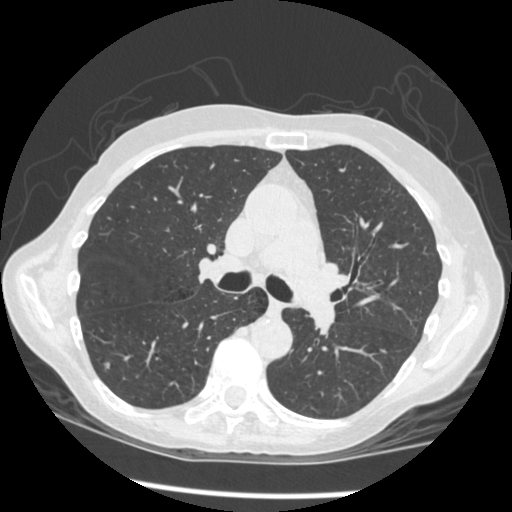
Chest CT, axial plane, 120 kVp, kernel STANDARD. Slice 276/461 from the bottom of the scan; thickness 1.25 mm; image width 330 mm.
Pulmonary nodule, outlined by three of the four readers. Box on this slice left=104, top=362, right=111, bottom=370, the union of the readers' outlines on this slice; the three outlines give a longest diameter on this slice between 5.0 and 6.9 mm. The readers' ratings, as ranges where they differ, for the whole nodule: texture from 4/5 to 5/5 (solid) across the three readers; margin from 3/5 to 5/5 (circumscribed) across the three readers; sphericity from 4/5 to 5/5 (round) across the three readers; calcification absent from all three readers; internal structure soft tissue from all three readers; subtlety rated between 2 and 4 out of 5 by the three readers; malignancy likelihood rated between 2 and 4 out of 5 by the three readers. Scale key (1–5): texture non-solid→solid, margin indistinct→circumscribed, sphericity linear→round, subtlety extremely subtle→obvious, malignancy likelihood highly unlikely→highly suspicious of cancer. Box edges are in pixels from the top-left corner of the image.